Chest CT, axial plane, 120 kVp, kernel STANDARD. Slice 334/557 from the bottom of the scan; thickness 1.25 mm; image width 360 mm.
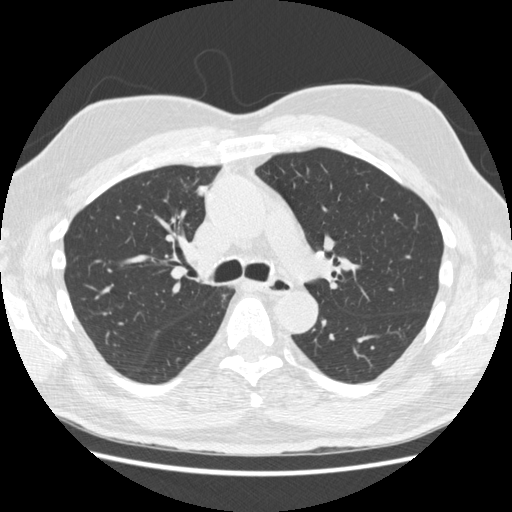
Pulmonary nodule at left=196, top=185, right=209, bottom=197 (box = the union of the readers' outlines on this slice), outlined by all four readers; the four outlines give a longest diameter on this slice between 9.0 and 10.5 mm. The readers' ratings, as ranges where they differ, for the whole nodule: texture 5/5 (solid) from all four readers; margin from 4/5 to 5/5 (circumscribed) across the four readers; sphericity 3/5 (ovoid) from all four readers; calcification absent, all four readers agreeing; internal structure soft tissue, all four readers agreeing; subtlety from 3/5 to 5/5 across the four readers; malignancy likelihood rated between 1 and 4 out of 5 by the four readers. Scale key (1–5): texture non-solid→solid, margin indistinct→circumscribed, sphericity linear→round, subtlety extremely subtle→obvious, malignancy likelihood highly unlikely→highly suspicious of cancer. Box edges are in pixels from the top-left corner of the image.